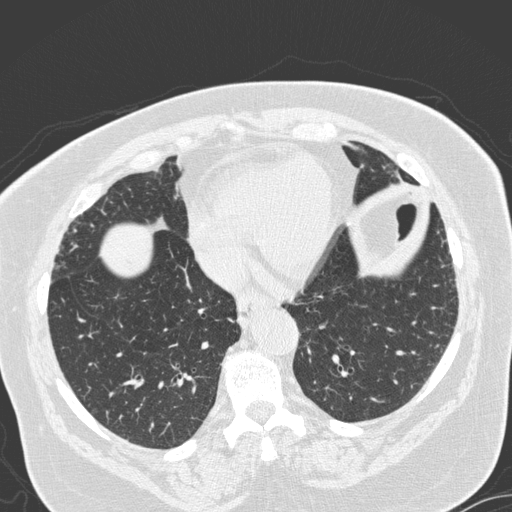
Axial chest CT slice 67 of 280 (counted from the lowest slice); 1.00 mm thick, image width 341 mm. Pulmonary nodule outlined by two of the four readers, one of them on this slice; box left=114, top=294, right=119, bottom=299 (the one reader's outline on this slice); longest diameter on this slice 4.3 mm. Ratings, by the readers' most common answer with dissent counted, for the whole nodule: texture split among the readers: 4/5 (one), 5/5 (solid) (one); margin split among the readers: 3/5 (one), 5/5 (circumscribed) (one); sphericity split among the readers: 3/5 (ovoid) (one), 5/5 (round) (one); calcification absent, both readers agreeing; internal structure soft tissue, both readers agreeing; subtlety split among the readers: 2/5 (one), 3/5 (one); malignancy likelihood split among the readers: 2/5 (one), 3/5 (one). Scale key (1–5): texture non-solid→solid, margin indistinct→circumscribed, sphericity linear→round, subtlety extremely subtle→obvious, malignancy likelihood highly unlikely→highly suspicious of cancer. Box edges are in pixels from the top-left corner of the image.
Tube voltage 120 kVp; convolution kernel D.